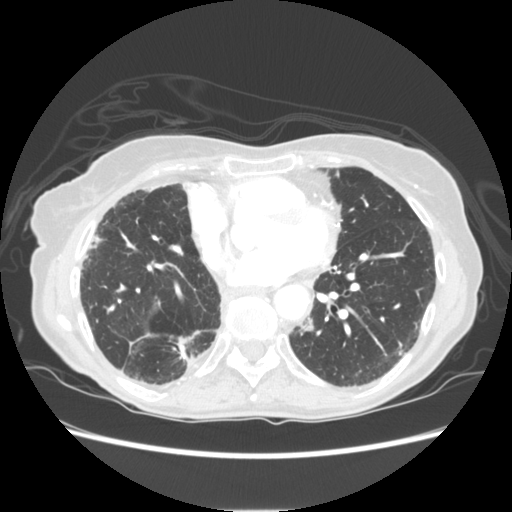
Axial chest CT slice 58 of 131 (counted from the lowest slice); 2.50 mm thick, image width 360 mm. Pulmonary nodule, outlined by one of the four readers. Box on this slice left=299, top=319, right=315, bottom=332, that reader's outline on this slice; longest diameter on this slice 13.4 mm. Ratings by that reader, for the whole nodule: texture 3/5 (part-solid); margin 1/5 (indistinct); sphericity 2/5; calcification absent; internal structure soft tissue; subtlety 3/5; malignancy likelihood 1/5. Scale key (1–5): texture non-solid→solid, margin indistinct→circumscribed, sphericity linear→round, subtlety extremely subtle→obvious, malignancy likelihood highly unlikely→highly suspicious of cancer. Box edges are in pixels from the top-left corner of the image.
Acquired at 120 kVp and reconstructed with the STANDARD kernel.